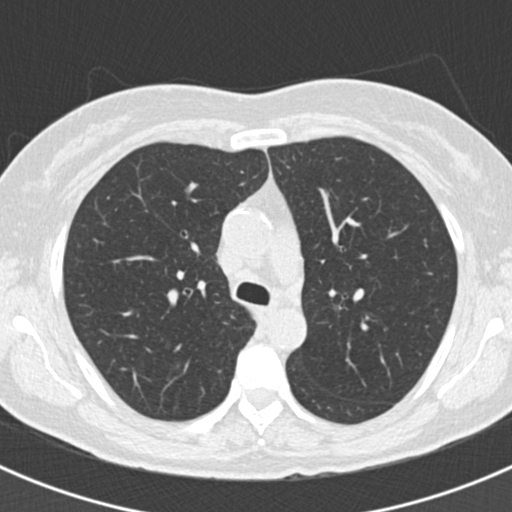
This is axial slice 130 of 193 (slice 1 is the lowest) of a chest CT; the image is 310 mm wide and the slice is 2.00 mm thick. None of the four readers outlined a nodule of 3 mm or more on this slice.
Acquired at 120 kVp and reconstructed with the B30f kernel.